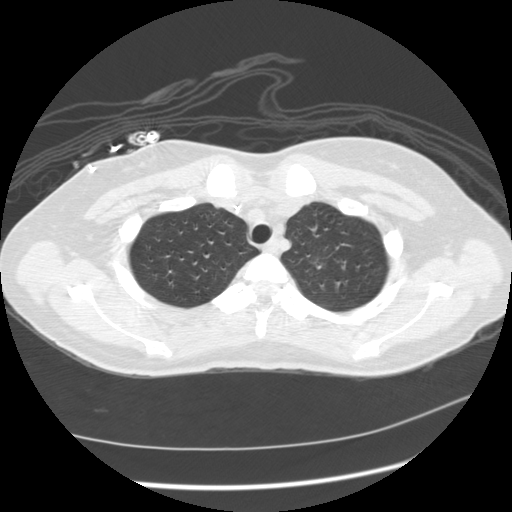
Axial chest CT slice 169 of 209 (counted from the lowest slice); tube voltage 120 kVp, convolution kernel STANDARD; slices 1.25 mm thick, image width 355 mm.
Pulmonary nodule at left=309, top=256, right=326, bottom=271 (box = the one reader's outline on this slice), outlined by all four readers, one of them on this slice; longest diameter on this slice 13.5 mm. Ratings across the readers, for the whole nodule: texture from 4/5 to 5/5 (solid) across the four readers; margin from 3/5 to 4/5 across the four readers; sphericity from 2/5 to 5/5 (round) across the four readers; calcification absent, all four readers agreeing; internal structure soft tissue, all four readers agreeing; subtlety 5/5 from all four readers; malignancy likelihood from 3/5 to 5/5 across the four readers. Scale key (1–5): texture non-solid→solid, margin indistinct→circumscribed, sphericity linear→round, subtlety extremely subtle→obvious, malignancy likelihood highly unlikely→highly suspicious of cancer. Box edges are in pixels from the top-left corner of the image.